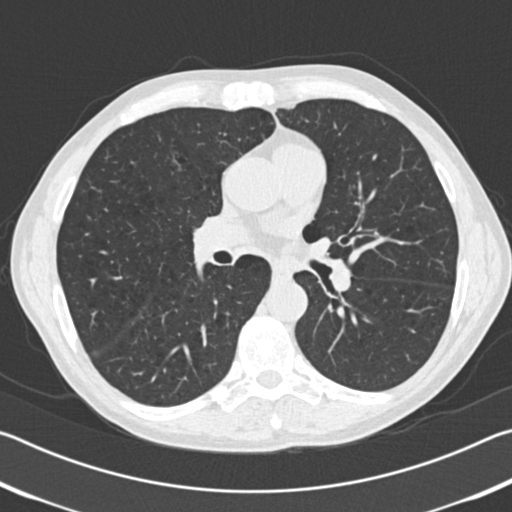
Chest CT, axial plane, 120 kVp, kernel B30f. Slice 101/192 from the bottom of the scan; thickness 2.00 mm; image width 340 mm.
Pulmonary nodule at left=171, top=157, right=179, bottom=165 (box = that reader's outline on this slice), outlined by one of the four readers; longest diameter on this slice 5.5 mm. That reader's ratings, for the whole nodule: texture 1/5 (non-solid); margin 2/5; sphericity 3/5 (ovoid); calcification absent; internal structure soft tissue; subtlety 2/5; malignancy likelihood 3/5. Scale key (1–5): texture non-solid→solid, margin indistinct→circumscribed, sphericity linear→round, subtlety extremely subtle→obvious, malignancy likelihood highly unlikely→highly suspicious of cancer. Box edges are in pixels from the top-left corner of the image.